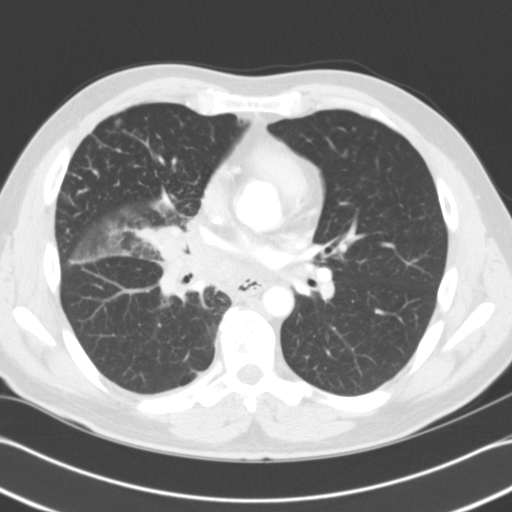
Slice 64/121 of a chest CT, counting up from the lowest; image width 345 mm, slice thickness 3.00 mm. Pulmonary nodule, outlined by one of the four readers. Box on this slice left=115, top=120, right=120, bottom=126, that reader's outline on this slice; longest diameter on this slice 4.9 mm. Ratings by that reader, for the whole nodule: texture 5/5 (solid); margin 4/5; sphericity 3/5 (ovoid); calcification absent; internal structure soft tissue; subtlety 4/5; malignancy likelihood 3/5. Scale key (1–5): texture non-solid→solid, margin indistinct→circumscribed, sphericity linear→round, subtlety extremely subtle→obvious, malignancy likelihood highly unlikely→highly suspicious of cancer. Box edges are in pixels from the top-left corner of the image.
Acquired at 120 kVp and reconstructed with the B31f kernel.